One axial slice (69 of 246, counting up from the lowest) of a chest CT acquired at 120 kVp with the BONE kernel; the image is 290 mm wide and the slice is 1.25 mm thick.
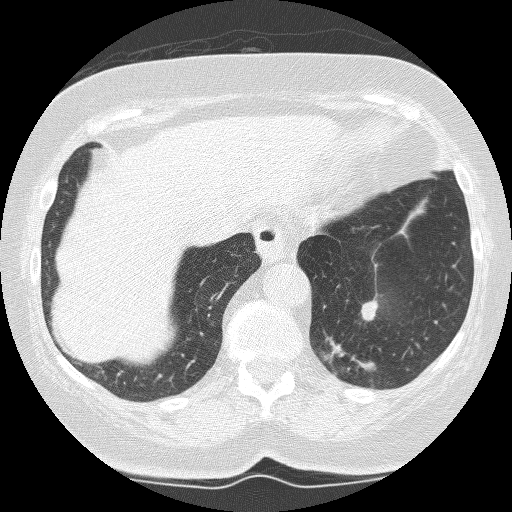
Pulmonary nodule at left=359, top=296, right=380, bottom=322 (box = the union of the readers' outlines on this slice), outlined by all four readers; longest diameter on this slice 12.9–15.7 mm across the four outlines. The readers' ratings, as ranges where they differ, for the whole nodule: texture 5/5 (solid), all four readers agreeing; margin from 2/5 to 4/5 across the four readers; sphericity from 2/5 to 4/5 across the four readers; calcification absent from all four readers; internal structure soft tissue from all four readers; subtlety 4–5/5 (the readers disagree); malignancy likelihood 3–5/5 (the readers disagree). Scale key (1–5): texture non-solid→solid, margin indistinct→circumscribed, sphericity linear→round, subtlety extremely subtle→obvious, malignancy likelihood highly unlikely→highly suspicious of cancer. Box edges are in pixels from the top-left corner of the image.